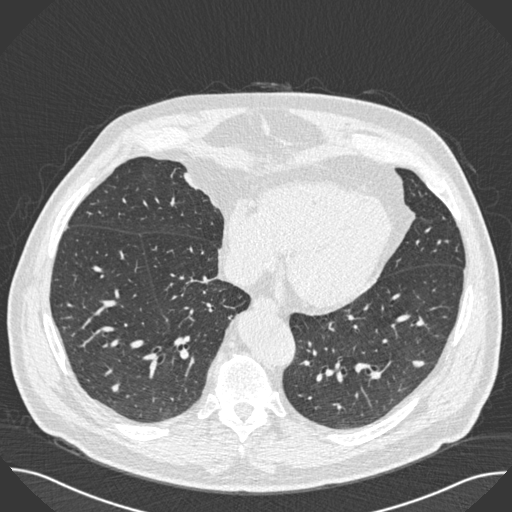
Axial chest CT slice 204 of 493 (counted from the lowest slice); 0.75 mm thick, image width 390 mm. Pulmonary nodule, outlined by all four readers. Box on this slice left=412, top=360, right=425, bottom=367, the union of the readers' outlines on this slice; longest diameter on this slice 9.4 mm on average over the four outlines (8.9–10.2 mm). The readers' prevailing ratings and who disagreed, for the whole nodule: texture 5/5 (solid) from all four readers; margin split among the readers: 4/5 (two), 5/5 (circumscribed) (two); sphericity 3/5 (ovoid) from all four readers; calcification absent by three of four readers, solid calcification (one); internal structure soft tissue from all four readers; subtlety 4/5 by two of four readers; the rest gave 3/5 (one), 5/5 (one); malignancy likelihood 3/5 by three of four readers; the rest gave 2/5 (one). Scale key (1–5): texture non-solid→solid, margin indistinct→circumscribed, sphericity linear→round, subtlety extremely subtle→obvious, malignancy likelihood highly unlikely→highly suspicious of cancer. Box edges are in pixels from the top-left corner of the image.
Tube voltage 120 kVp; convolution kernel B30f.